Axial chest CT slice 192 of 225 (counted from the lowest slice); tube voltage 120 kVp, convolution kernel B30f; slices 2.00 mm thick, image width 330 mm.
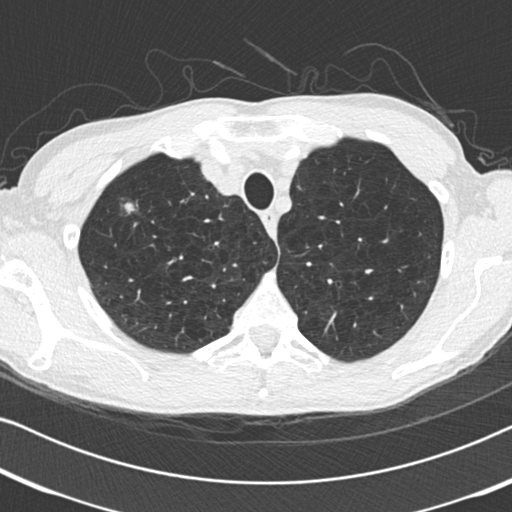
Pulmonary nodule outlined by all four readers; box left=122, top=201, right=135, bottom=215 (the union of the readers' outlines on this slice); longest diameter on this slice 8.1 mm on average over the four outlines (6.6–10.1 mm). The readers' prevailing ratings and who disagreed, for the whole nodule: texture split among the readers: 4/5 (two), 5/5 (solid) (two); most readers (three of four) put margin at 4/5, others 2/5 (one); most readers (three of four) put sphericity at 4/5, others 3/5 (ovoid) (one); calcification absent from all four readers; internal structure soft tissue from all four readers; subtlety 5/5, all four readers agreeing; malignancy likelihood 4/5 by two of four readers; the rest gave 3/5 (one), 5/5 (one). Scale key (1–5): texture non-solid→solid, margin indistinct→circumscribed, sphericity linear→round, subtlety extremely subtle→obvious, malignancy likelihood highly unlikely→highly suspicious of cancer. Box edges are in pixels from the top-left corner of the image.